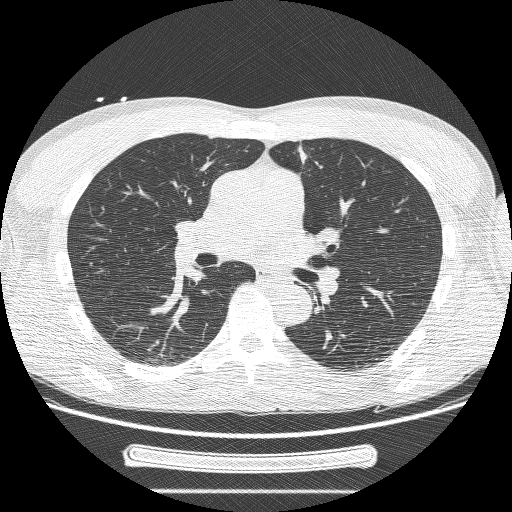
Slice 137/244 of a chest CT, counting up from the lowest; image width 373 mm, slice thickness 1.25 mm. Pulmonary nodule, outlined by three of the four readers, two of them on this slice. Box on this slice left=296, top=145, right=308, bottom=166, the union of the readers' outlines on this slice; longest diameter on this slice 13.2 mm on average over the two outlines (10.6–15.7 mm). The readers' prevailing ratings and who disagreed, for the whole nodule: most readers (two of three) put texture at 5/5 (solid), others 3/5 (part-solid) (one); margin split among the readers: 1/5 (indistinct) (one), 2/5 (one), 3/5 (one); sphericity split among the readers: 2/5 (one), 3/5 (ovoid) (one), 4/5 (one); calcification absent from all three readers; internal structure soft tissue from all three readers; subtlety 5/5, all three readers agreeing; malignancy likelihood 5/5 by two of three readers; the rest gave 3/5 (one). Scale key (1–5): texture non-solid→solid, margin indistinct→circumscribed, sphericity linear→round, subtlety extremely subtle→obvious, malignancy likelihood highly unlikely→highly suspicious of cancer. Box edges are in pixels from the top-left corner of the image.
Acquired at 120 kVp and reconstructed with the BONE kernel.